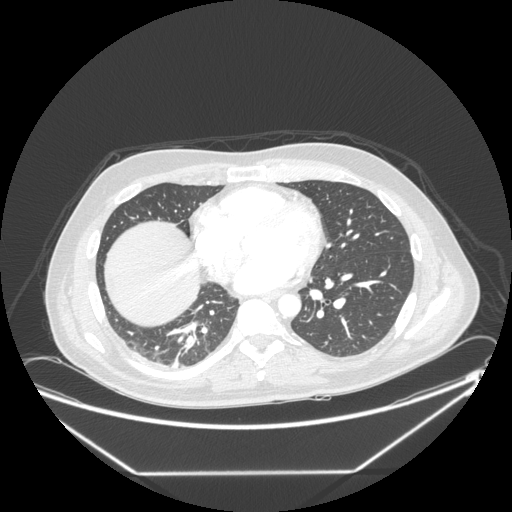
Axial slice 102 of 246 of a chest CT (slice 1 is the lowest), reconstructed with the STANDARD kernel at 120 kVp; 1.25 mm slice thickness and 440 mm image width.
No nodule of 3 mm or larger was outlined by any of the four readers on this slice.